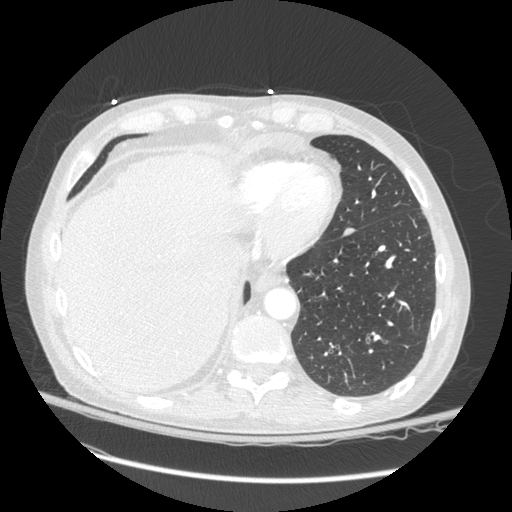
Axial slice 84 of 272 of a chest CT (slice 1 is the lowest), reconstructed with the STANDARD kernel at 120 kVp; 1.25 mm slice thickness and 380 mm image width.
Pulmonary nodule, outlined by all four readers. Box on this slice left=342, top=228, right=357, bottom=237, the union of the readers' outlines on this slice; the four outlines give a longest diameter on this slice between 9.0 and 12.0 mm. The readers' ratings, as ranges where they differ, for the whole nodule: texture 5/5 (solid), all four readers agreeing; margin 5/5 (circumscribed) from all four readers; sphericity from 3/5 (ovoid) to 5/5 (round) across the four readers; calcification absent from all four readers; internal structure soft tissue, all four readers agreeing; subtlety 3/5 from all four readers; malignancy likelihood rated between 1 and 3 out of 5 by the four readers. Scale key (1–5): texture non-solid→solid, margin indistinct→circumscribed, sphericity linear→round, subtlety extremely subtle→obvious, malignancy likelihood highly unlikely→highly suspicious of cancer. Box edges are in pixels from the top-left corner of the image.